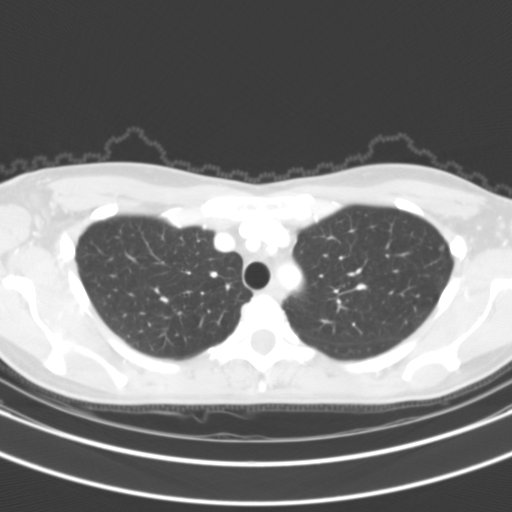
Axial chest CT slice 85 of 116 (counted from the lowest slice); 3.00 mm thick, image width 301 mm. Pulmonary nodule, outlined by all four readers. Box on this slice left=438, top=244, right=445, bottom=252, the union of the readers' outlines on this slice; median longest diameter on this slice 4.4 mm (readers' outlines 3.9–5.0 mm). Ratings, median across the readers with their spread, for the whole nodule: texture 3/5 (part-solid) at the median of four readers, spread 1/5 (non-solid) to 5/5 (solid); median margin 3/5 (readers ranged 1/5 (indistinct) to 4/5); sphericity 3/5 (ovoid) at the median of four readers, spread 3/5 (ovoid) to 4/5; calcification absent from all four readers; internal structure soft tissue, all four readers agreeing; subtlety 2.5/5 at the median of four readers, spread 1–5; malignancy likelihood 2.5/5 at the median of four readers, spread 1–4. Scale key (1–5): texture non-solid→solid, margin indistinct→circumscribed, sphericity linear→round, subtlety extremely subtle→obvious, malignancy likelihood highly unlikely→highly suspicious of cancer. Box edges are in pixels from the top-left corner of the image.
Scan settings: 130 kVp, B31s reconstruction kernel.